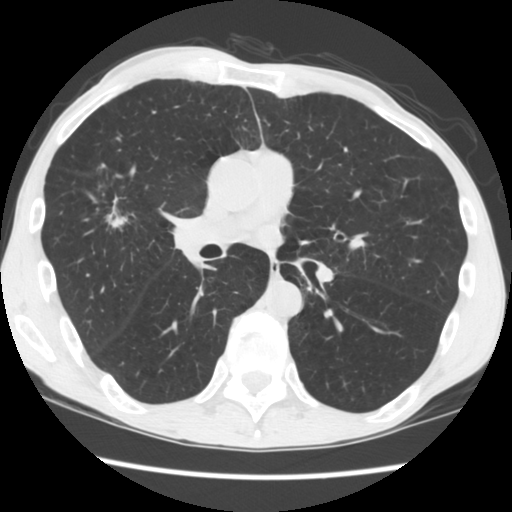
Axial slice 94 of 181 of a chest CT (slice 1 is the lowest), reconstructed with the STANDARD kernel at 120 kVp; 2.50 mm slice thickness and 330 mm image width.
Pulmonary nodule, outlined by all four readers. Box on this slice left=102, top=194, right=134, bottom=233, the union of the readers' outlines on this slice; median longest diameter on this slice 18.2 mm (readers' outlines 13.6–25.4 mm). Ratings, median across the readers with their spread, for the whole nodule: texture 4/5 at the median of four readers, spread 4/5 to 5/5 (solid); median margin 3/5 (readers ranged 2/5 to 4/5); median sphericity 3.5/5 (readers ranged 2/5 to 5/5 (round)); calcification absent, all four readers agreeing; internal structure soft tissue from all four readers; subtlety 5/5, all four readers agreeing; malignancy likelihood 5/5 from all four readers. Scale key (1–5): texture non-solid→solid, margin indistinct→circumscribed, sphericity linear→round, subtlety extremely subtle→obvious, malignancy likelihood highly unlikely→highly suspicious of cancer. Box edges are in pixels from the top-left corner of the image.